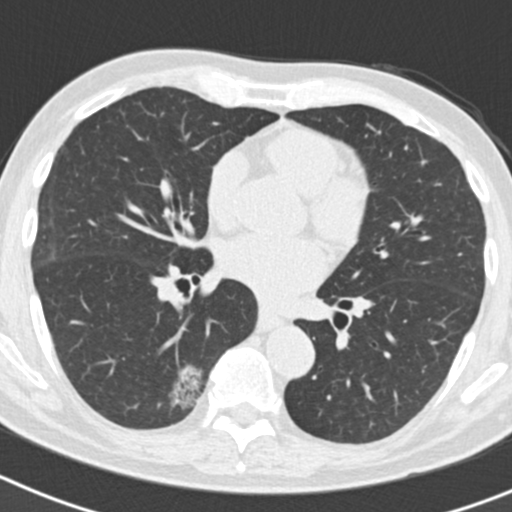
One axial slice (96 of 186, counting up from the lowest) of a chest CT acquired at 120 kVp with the B30f kernel; the image is 300 mm wide and the slice is 2.00 mm thick.
Pulmonary nodule outlined by one of the four readers; box left=170, top=366, right=201, bottom=408 (that reader's outline on this slice); longest diameter on this slice 26.6 mm. Ratings by that reader, for the whole nodule: texture 1/5 (non-solid); margin 2/5; sphericity 4/5; calcification absent; internal structure soft tissue; subtlety 5/5; malignancy likelihood 3/5. Scale key (1–5): texture non-solid→solid, margin indistinct→circumscribed, sphericity linear→round, subtlety extremely subtle→obvious, malignancy likelihood highly unlikely→highly suspicious of cancer. Box edges are in pixels from the top-left corner of the image.